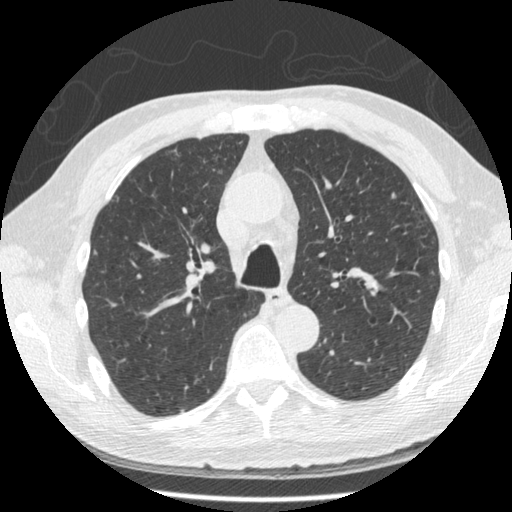
Axial chest CT slice 324 of 481 (counted from the lowest slice); 1.25 mm thick, image width 340 mm. Two pulmonary nodules are outlined on this slice; from the image's left to its right: (1) Pulmonary nodule outlined by two of the four readers, one of them on this slice; box left=151, top=190, right=157, bottom=199 (the one reader's outline on this slice); longest diameter on this slice 6.1 mm. Ratings, by the readers' most common answer with dissent counted, for the whole nodule: texture split among the readers: 3/5 (part-solid) (one), 5/5 (solid) (one); margin split among the readers: 1/5 (indistinct) (one), 4/5 (one); sphericity 2/5 from both readers; calcification absent from both readers; internal structure soft tissue, both readers agreeing; subtlety split among the readers: 2/5 (one), 4/5 (one); malignancy likelihood split among the readers: 1/5 (one), 4/5 (one). (2) Pulmonary nodule outlined by one of the four readers; box left=391, top=192, right=397, bottom=198 (that reader's outline on this slice); longest diameter on this slice 5.2 mm. That reader's ratings, for the whole nodule: texture 5/5 (solid); margin 5/5 (circumscribed); sphericity 4/5; calcification absent; internal structure soft tissue; subtlety 4/5; malignancy likelihood 3/5. Scale key (1–5): texture non-solid→solid, margin indistinct→circumscribed, sphericity linear→round, subtlety extremely subtle→obvious, malignancy likelihood highly unlikely→highly suspicious of cancer. Box edges are in pixels from the top-left corner of the image.
Tube voltage 120 kVp; convolution kernel STANDARD.